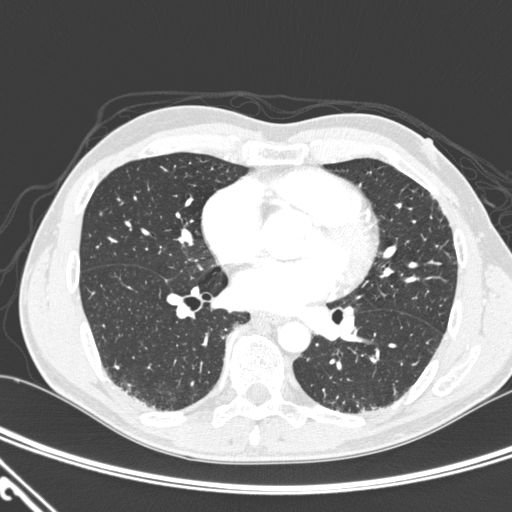
Axial chest CT slice 131 of 276 (counted from the lowest slice); tube voltage 120 kVp, convolution kernel D; slices 1.00 mm thick, image width 327 mm.
Pulmonary nodule at left=99, top=212, right=102, bottom=215 (box = the union of the readers' outlines on this slice), outlined by all four readers, three of them on this slice; longest diameter on this slice 2.3 mm on average over the three outlines (2.0–2.7 mm). Ratings, by the readers' most common answer with dissent counted, for the whole nodule: texture 5/5 (solid) by three of four readers; the rest gave 4/5 (one); margin 5/5 (circumscribed) by two of four readers; the rest gave 3/5 (one), 4/5 (one); most readers (three of four) put sphericity at 4/5, others 5/5 (round) (one); calcification absent by three of four readers, solid calcification (one); internal structure soft tissue from all four readers; subtlety 5/5 by two of four readers; the rest gave 3/5 (one), 4/5 (one); malignancy likelihood 2/5 by two of four readers; the rest gave 1/5 (one), 3/5 (one). Scale key (1–5): texture non-solid→solid, margin indistinct→circumscribed, sphericity linear→round, subtlety extremely subtle→obvious, malignancy likelihood highly unlikely→highly suspicious of cancer. Box edges are in pixels from the top-left corner of the image.